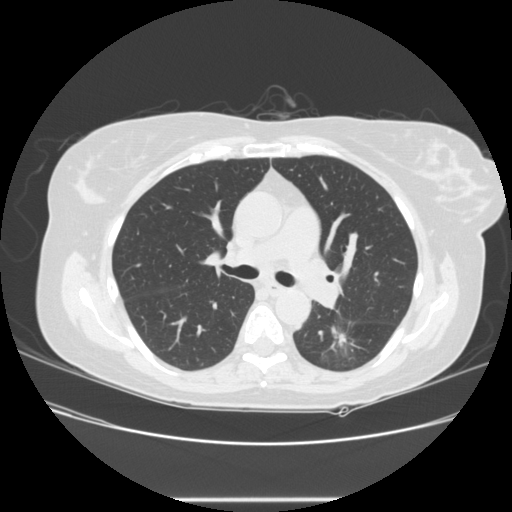
Axial chest CT slice 155 of 245 (counted from the lowest slice); tube voltage 120 kVp, convolution kernel STANDARD; slices 1.25 mm thick, image width 374 mm.
Pulmonary nodule, outlined by all four readers. Box on this slice left=331, top=325, right=350, bottom=351, the union of the readers' outlines on this slice; the four outlines give a longest diameter on this slice between 9.0 and 21.6 mm. Ratings across the readers, for the whole nodule: texture 5/5 (solid), all four readers agreeing; margin from 1/5 (indistinct) to 4/5 across the four readers; sphericity from 2/5 to 4/5 across the four readers; calcification absent, all four readers agreeing; internal structure soft tissue from all four readers; subtlety 5/5 from all four readers; malignancy likelihood 4–5/5 (the readers disagree). Scale key (1–5): texture non-solid→solid, margin indistinct→circumscribed, sphericity linear→round, subtlety extremely subtle→obvious, malignancy likelihood highly unlikely→highly suspicious of cancer. Box edges are in pixels from the top-left corner of the image.